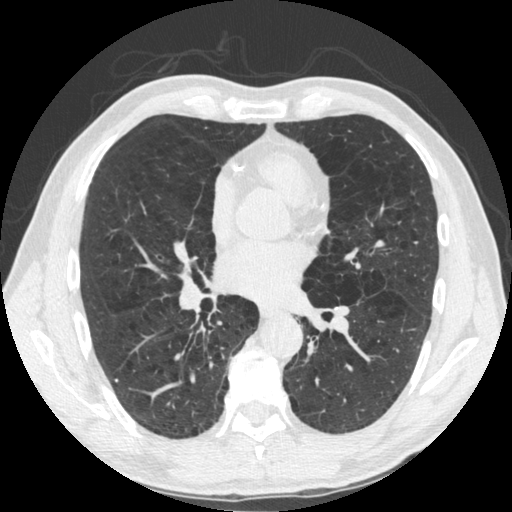
Chest CT, axial plane, 120 kVp, kernel STANDARD. Slice 257/535 from the bottom of the scan; thickness 1.25 mm; image width 340 mm.
Pulmonary nodule, outlined by one of the four readers. Box on this slice left=115, top=379, right=118, bottom=382, that reader's outline on this slice; longest diameter on this slice 2.8 mm. That reader's ratings, for the whole nodule: texture 5/5 (solid); margin 5/5 (circumscribed); sphericity 5/5 (round); calcification solid calcification; internal structure soft tissue; subtlety 5/5; malignancy likelihood 1/5. Scale key (1–5): texture non-solid→solid, margin indistinct→circumscribed, sphericity linear→round, subtlety extremely subtle→obvious, malignancy likelihood highly unlikely→highly suspicious of cancer. Box edges are in pixels from the top-left corner of the image.